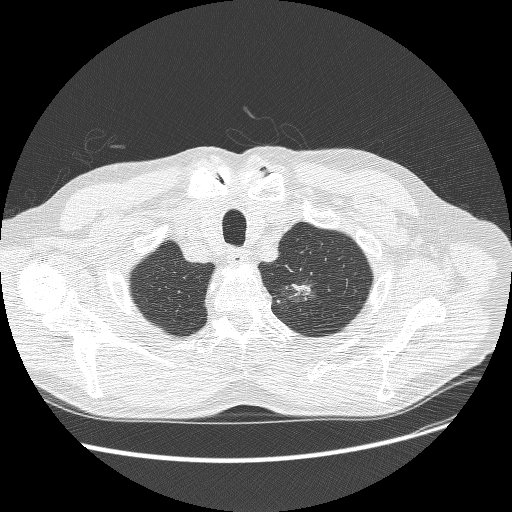
Axial chest CT slice 242 of 268 (counted from the lowest slice); 1.25 mm thick, image width 380 mm. Pulmonary nodule, outlined by three of the four readers. Box on this slice left=280, top=279, right=317, bottom=306, the union of the readers' outlines on this slice; longest diameter on this slice 26.1–27.7 mm across the three outlines. Ratings across the readers, for the whole nodule: texture 3/5 (part-solid), all three readers agreeing; margin 1/5 (indistinct), all three readers agreeing; sphericity from 3/5 (ovoid) to 4/5 across the three readers; calcification absent, all three readers agreeing; internal structure soft tissue, all three readers agreeing; subtlety from 4/5 to 5/5 across the three readers; malignancy likelihood rated between 4 and 5 out of 5 by the three readers. Scale key (1–5): texture non-solid→solid, margin indistinct→circumscribed, sphericity linear→round, subtlety extremely subtle→obvious, malignancy likelihood highly unlikely→highly suspicious of cancer. Box edges are in pixels from the top-left corner of the image.
Acquired at 120 kVp and reconstructed with the BONE kernel.